Chest CT, axial plane, 120 kVp, kernel STANDARD. Slice 43/145 from the bottom of the scan; thickness 2.50 mm; image width 420 mm.
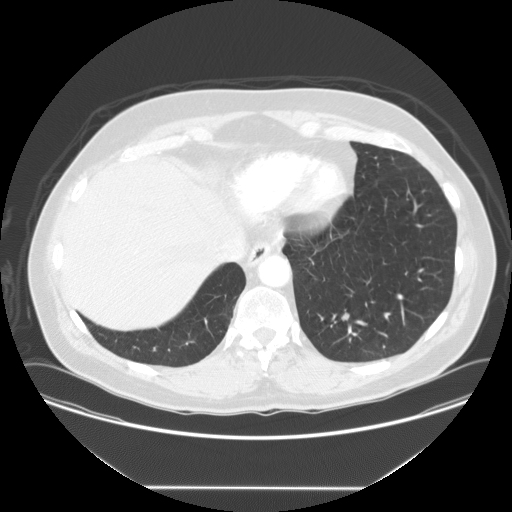
Pulmonary nodule outlined by three of the four readers; box left=340, top=311, right=351, bottom=322 (the union of the readers' outlines on this slice); the three outlines give a longest diameter on this slice between 7.7 and 9.6 mm. The readers' ratings, as ranges where they differ, for the whole nodule: texture 5/5 (solid), all three readers agreeing; margin from 3/5 to 4/5 across the three readers; sphericity from 3/5 (ovoid) to 4/5 across the three readers; calcification absent from all three readers; internal structure soft tissue from all three readers; subtlety 3–4/5 (the readers disagree); malignancy likelihood from 2/5 to 4/5 across the three readers. Scale key (1–5): texture non-solid→solid, margin indistinct→circumscribed, sphericity linear→round, subtlety extremely subtle→obvious, malignancy likelihood highly unlikely→highly suspicious of cancer. Box edges are in pixels from the top-left corner of the image.